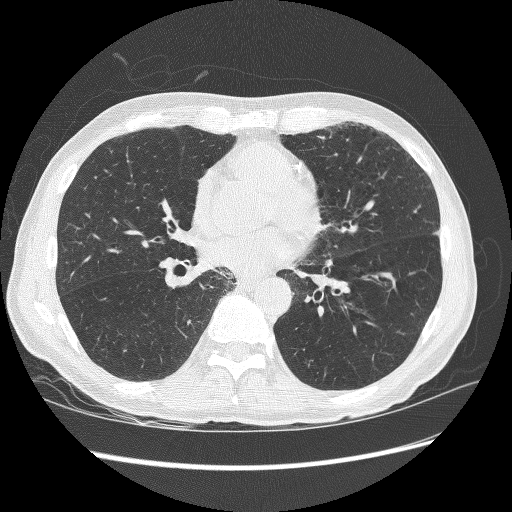
Axial chest CT slice 123 of 278 (counted from the lowest slice); tube voltage 120 kVp, convolution kernel BONE; slices 1.25 mm thick, image width 364 mm.
This slice carries no reader outline of a nodule 3 mm or larger.